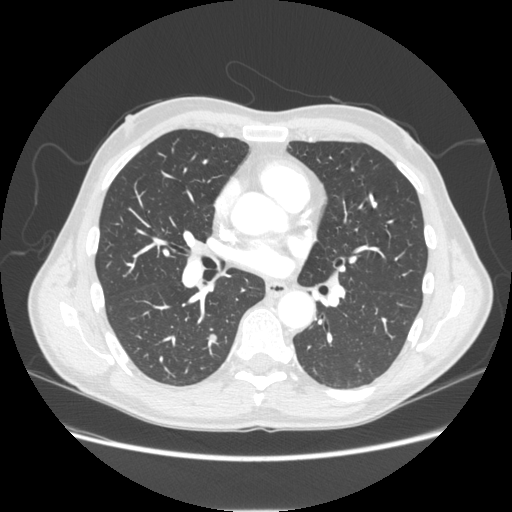
Axial slice 125 of 253 of a chest CT (slice 1 is the lowest), reconstructed with the STANDARD kernel at 120 kVp; 1.25 mm slice thickness and 380 mm image width.
Pulmonary nodule outlined by all four readers; box left=207, top=333, right=217, bottom=342 (the union of the readers' outlines on this slice); median longest diameter on this slice 6.9 mm (readers' outlines 6.3–8.3 mm). Ratings, median across the readers with their spread, for the whole nodule: texture 5/5 (solid) from all four readers; margin 5/5 (circumscribed) at the median of four readers, spread 1/5 (indistinct) to 5/5 (circumscribed); sphericity 5/5 (round) at the median of four readers, spread 4/5 to 5/5 (round); calcification absent from all four readers; internal structure soft tissue from all four readers; median subtlety 4/5 (readers ranged 3–5); median malignancy likelihood 2.5/5 (readers ranged 2–4). Scale key (1–5): texture non-solid→solid, margin indistinct→circumscribed, sphericity linear→round, subtlety extremely subtle→obvious, malignancy likelihood highly unlikely→highly suspicious of cancer. Box edges are in pixels from the top-left corner of the image.